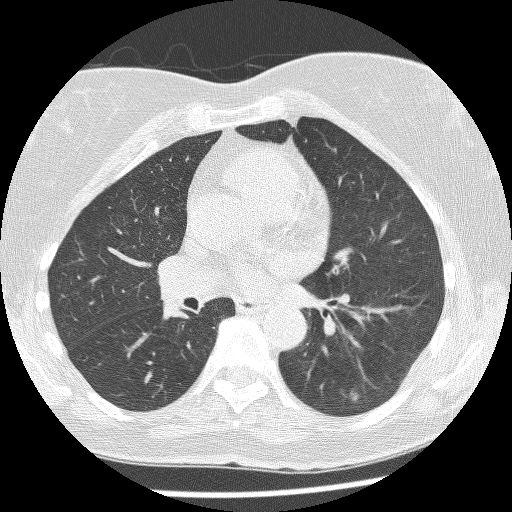
Axial chest CT slice 138 of 253 (counted from the lowest slice); 1.25 mm thick, image width 308 mm. Pulmonary nodule at left=348, top=388, right=361, bottom=404 (box = the union of the readers' outlines on this slice), outlined by three of the four readers; median longest diameter on this slice 9.4 mm (readers' outlines 5.7–10.1 mm). Ratings, median across the readers with their spread, for the whole nodule: texture 1/5 (non-solid) at the median of three readers, spread 1/5 (non-solid) to 3/5 (part-solid); margin 1/5 (indistinct) at the median of three readers, spread 1/5 (indistinct) to 4/5; sphericity 4/5 at the median of three readers, spread 3/5 (ovoid) to 4/5; calcification absent from all three readers; internal structure soft tissue from all three readers; subtlety 4/5 at the median of three readers, spread 3–4; malignancy likelihood 3/5 at the median of three readers, spread 3–5. Scale key (1–5): texture non-solid→solid, margin indistinct→circumscribed, sphericity linear→round, subtlety extremely subtle→obvious, malignancy likelihood highly unlikely→highly suspicious of cancer. Box edges are in pixels from the top-left corner of the image.
Acquired at 120 kVp and reconstructed with the BONE kernel.